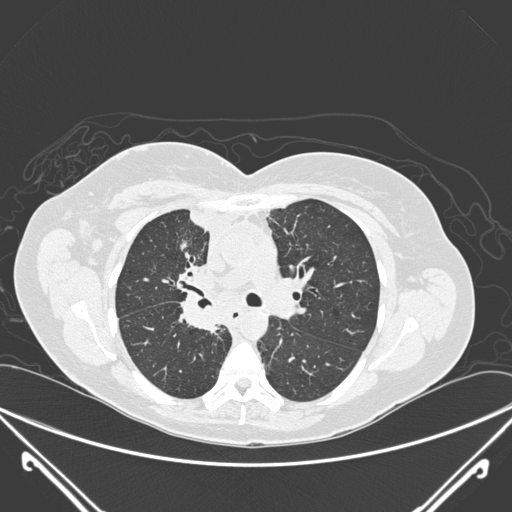
Axial chest CT slice 169 of 275 (counted from the lowest slice); tube voltage 120 kVp, convolution kernel D; slices 1.00 mm thick, image width 400 mm.
Pulmonary nodule, outlined by all four readers, three of them on this slice. Box on this slice left=179, top=240, right=187, bottom=252, the union of the readers' outlines on this slice; the three outlines give a longest diameter on this slice between 5.9 and 10.5 mm. The readers' ratings, as ranges where they differ, for the whole nodule: texture 5/5 (solid), all four readers agreeing; margin from 3/5 to 5/5 (circumscribed) across the four readers; sphericity from 2/5 to 5/5 (round) across the four readers; calcification: absent (three), central calcification (one); internal structure soft tissue, all four readers agreeing; subtlety 5/5 from all four readers; malignancy likelihood 1–5/5 (the readers disagree). Scale key (1–5): texture non-solid→solid, margin indistinct→circumscribed, sphericity linear→round, subtlety extremely subtle→obvious, malignancy likelihood highly unlikely→highly suspicious of cancer. Box edges are in pixels from the top-left corner of the image.